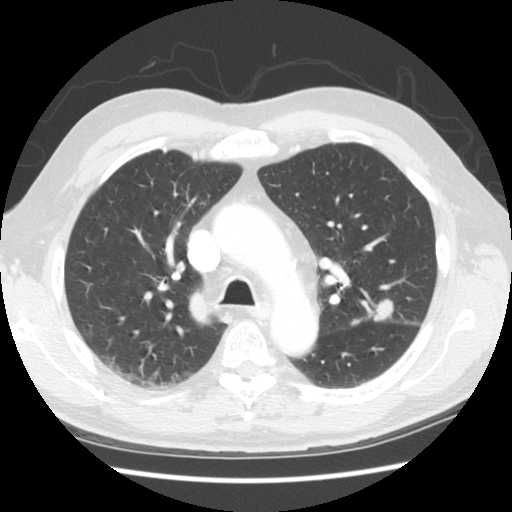
One axial slice (176 of 258, counting up from the lowest) of a chest CT acquired at 120 kVp with the STANDARD kernel; the image is 340 mm wide and the slice is 2.50 mm thick.
Two pulmonary nodules are outlined on this slice; from the image's left to its right: (1) Pulmonary nodule, outlined by three of the four readers. Box on this slice left=351, top=320, right=358, bottom=326, the union of the readers' outlines on this slice; the three outlines give a longest diameter on this slice between 4.2 and 5.4 mm. Ratings across the readers, for the whole nodule: texture 5/5 (solid) from all three readers; margin from 3/5 to 4/5 across the three readers; sphericity from 2/5 to 3/5 (ovoid) across the three readers; calcification absent, all three readers agreeing; internal structure soft tissue from all three readers; subtlety 2–4/5 (the readers disagree); malignancy likelihood rated between 2 and 4 out of 5 by the three readers. (2) Pulmonary nodule, outlined by all four readers. Box on this slice left=373, top=299, right=394, bottom=322, the union of the readers' outlines on this slice; longest diameter on this slice 18.3 mm on average over the four outlines (17.5–19.3 mm). The readers' prevailing ratings and who disagreed, for the whole nodule: texture 5/5 (solid) from all four readers; margin split among the readers: 3/5 (two), 4/5 (two); sphericity 3/5 (ovoid) by two of four readers; the rest gave 2/5 (one), 4/5 (one); calcification absent from all four readers; internal structure soft tissue from all four readers; subtlety 5/5 from all four readers; malignancy likelihood 5/5 by three of four readers; the rest gave 3/5 (one). Scale key (1–5): texture non-solid→solid, margin indistinct→circumscribed, sphericity linear→round, subtlety extremely subtle→obvious, malignancy likelihood highly unlikely→highly suspicious of cancer. Box edges are in pixels from the top-left corner of the image.